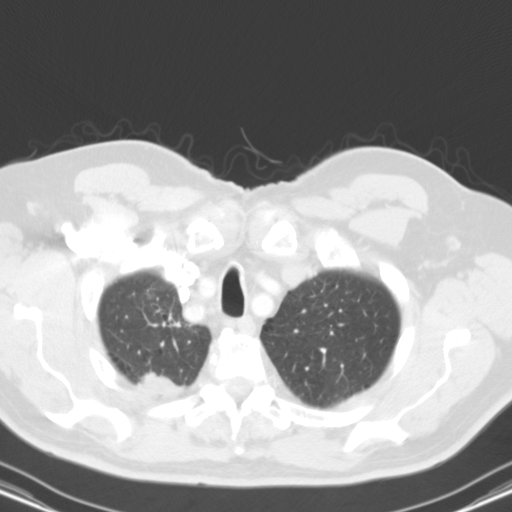
Slice 98/116 of a chest CT, counting up from the lowest; image width 342 mm, slice thickness 3.00 mm. Pulmonary nodule, outlined by three of the four readers. Box on this slice left=135, top=371, right=185, bottom=396, the union of the readers' outlines on this slice; longest diameter on this slice 30.1 mm on average over the three outlines (24.8–33.5 mm). The readers' prevailing ratings and who disagreed, for the whole nodule: texture 5/5 (solid) from all three readers; margin 4/5, all three readers agreeing; sphericity split among the readers: 2/5 (one), 3/5 (ovoid) (one), 4/5 (one); calcification absent, all three readers agreeing; internal structure soft tissue from all three readers; subtlety 5/5 from all three readers; malignancy likelihood 5/5 from all three readers. Scale key (1–5): texture non-solid→solid, margin indistinct→circumscribed, sphericity linear→round, subtlety extremely subtle→obvious, malignancy likelihood highly unlikely→highly suspicious of cancer. Box edges are in pixels from the top-left corner of the image.
Acquired at 130 kVp and reconstructed with the B31s kernel.